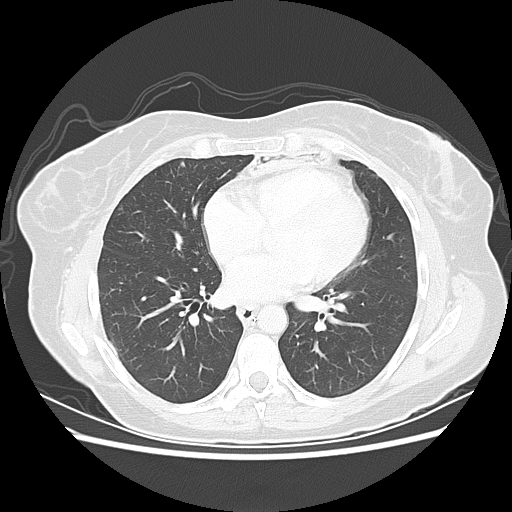
Axial slice 75 of 133 of a chest CT (slice 1 is the lowest), reconstructed with the LUNG kernel at 120 kVp; 2.50 mm slice thickness and 360 mm image width.
Pulmonary nodule outlined by one of the four readers; box left=180, top=161, right=185, bottom=167 (that reader's outline on this slice); longest diameter on this slice 4.7 mm. That reader's ratings, for the whole nodule: texture 5/5 (solid); margin 4/5; sphericity 4/5; calcification absent; internal structure soft tissue; subtlety 2/5; malignancy likelihood 3/5. Scale key (1–5): texture non-solid→solid, margin indistinct→circumscribed, sphericity linear→round, subtlety extremely subtle→obvious, malignancy likelihood highly unlikely→highly suspicious of cancer. Box edges are in pixels from the top-left corner of the image.